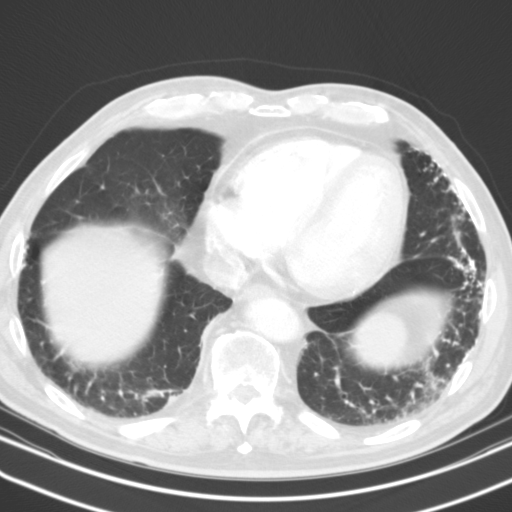
Axial chest CT slice 48 of 127 (counted from the lowest slice); tube voltage 130 kVp, convolution kernel B31s; slices 3.00 mm thick, image width 342 mm.
Pulmonary nodule at left=166, top=396, right=177, bottom=405 (box = the one reader's outline on this slice), outlined by two of the four readers, one of them on this slice; longest diameter on this slice 9.5 mm. Median ratings and the readers' spread, for the whole nodule: texture 5/5 (solid), both readers agreeing; margin 4/5 from both readers; sphericity 2.5/5 at the median of two readers, spread 2/5 to 3/5 (ovoid); calcification absent, both readers agreeing; internal structure soft tissue, both readers agreeing; subtlety 5/5, both readers agreeing; median malignancy likelihood 2.5/5 (readers ranged 2–3). Scale key (1–5): texture non-solid→solid, margin indistinct→circumscribed, sphericity linear→round, subtlety extremely subtle→obvious, malignancy likelihood highly unlikely→highly suspicious of cancer. Box edges are in pixels from the top-left corner of the image.